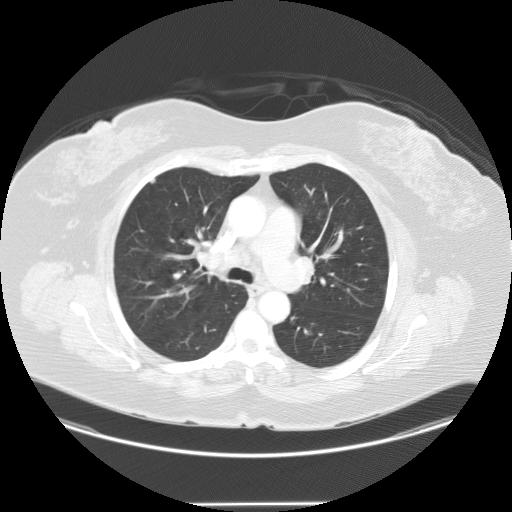
Axial slice 54 of 95 of a chest CT (slice 1 is the lowest), reconstructed with the STANDARD kernel at 120 kVp; 2.50 mm slice thickness and 440 mm image width.
Pulmonary nodule, outlined by one of the four readers. Box on this slice left=150, top=178, right=155, bottom=183, that reader's outline on this slice; longest diameter on this slice 6.1 mm. Ratings by that reader, for the whole nodule: texture 5/5 (solid); margin 5/5 (circumscribed); sphericity 5/5 (round); calcification absent; internal structure soft tissue; subtlety 3/5; malignancy likelihood 2/5. Scale key (1–5): texture non-solid→solid, margin indistinct→circumscribed, sphericity linear→round, subtlety extremely subtle→obvious, malignancy likelihood highly unlikely→highly suspicious of cancer. Box edges are in pixels from the top-left corner of the image.